One axial slice (331 of 583, counting up from the lowest) of a chest CT acquired at 120 kVp with the STANDARD kernel; the image is 360 mm wide and the slice is 1.25 mm thick.
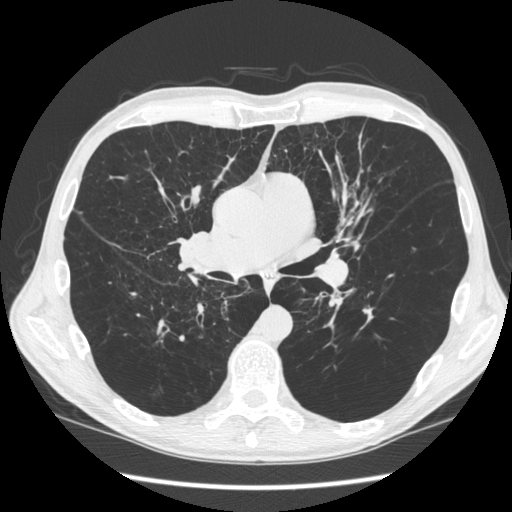
Pulmonary nodule outlined by two of the four readers, one of them on this slice; box left=361, top=308, right=373, bottom=329 (the one reader's outline on this slice); longest diameter on this slice 16.4 mm. The readers' ratings, as ranges where they differ, for the whole nodule: texture 5/5 (solid) from both readers; margin from 1/5 (indistinct) to 4/5 across the two readers; sphericity from 1/5 (linear) to 2/5 across the two readers; calcification absent from both readers; internal structure soft tissue, both readers agreeing; subtlety 5/5 from both readers; malignancy likelihood rated between 2 and 3 out of 5 by the two readers. Scale key (1–5): texture non-solid→solid, margin indistinct→circumscribed, sphericity linear→round, subtlety extremely subtle→obvious, malignancy likelihood highly unlikely→highly suspicious of cancer. Box edges are in pixels from the top-left corner of the image.